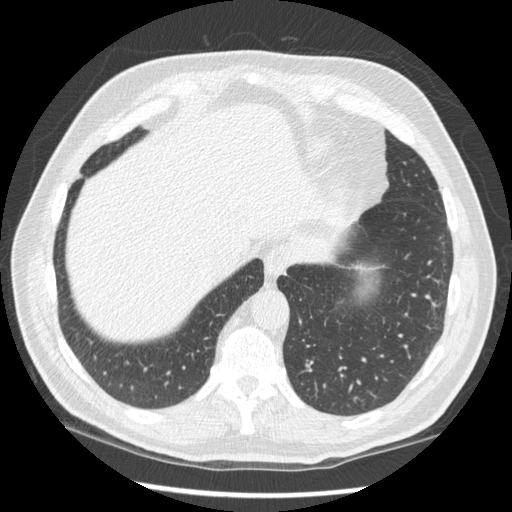
One axial slice (73 of 256, counting up from the lowest) of a chest CT acquired at 120 kVp with the STANDARD kernel; the image is 360 mm wide and the slice is 1.25 mm thick.
Pulmonary nodule outlined by two of the four readers; box left=304, top=362, right=309, bottom=368 (the union of the readers' outlines on this slice); median longest diameter on this slice 4.3 mm (readers' outlines 3.5–5.1 mm). Median ratings and the readers' spread, for the whole nodule: median texture 4.5/5 (readers ranged 4/5 to 5/5 (solid)); margin 5/5 (circumscribed) from both readers; sphericity 4.5/5 at the median of two readers, spread 4/5 to 5/5 (round); calcification absent, both readers agreeing; internal structure soft tissue from both readers; subtlety 2/5 at the median of two readers, spread 1–3; median malignancy likelihood 2.5/5 (readers ranged 2–3). Scale key (1–5): texture non-solid→solid, margin indistinct→circumscribed, sphericity linear→round, subtlety extremely subtle→obvious, malignancy likelihood highly unlikely→highly suspicious of cancer. Box edges are in pixels from the top-left corner of the image.